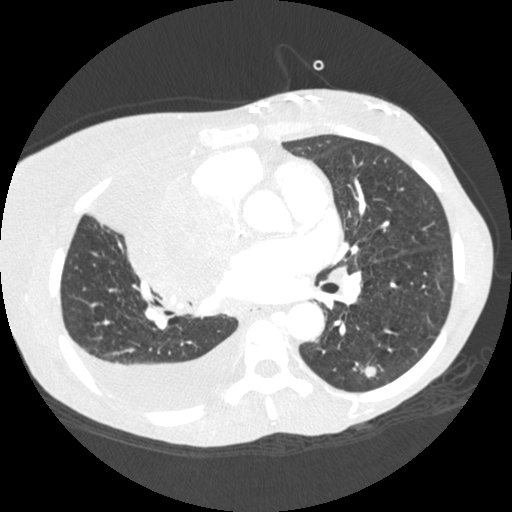
Axial slice 118 of 238 of a chest CT (slice 1 is the lowest), reconstructed with the STANDARD kernel at 120 kVp; 1.25 mm slice thickness and 320 mm image width.
Pulmonary nodule at left=364, top=365, right=377, bottom=378 (box = the union of the readers' outlines on this slice), outlined by all four readers; longest diameter on this slice 8.6 mm on average over the four outlines (8.5–8.7 mm). Ratings, by the readers' most common answer with dissent counted, for the whole nodule: texture 5/5 (solid) from all four readers; margin 4/5 from all four readers; sphericity split among the readers: 4/5 (two), 5/5 (round) (two); calcification absent, all four readers agreeing; internal structure soft tissue from all four readers; subtlety split among the readers: 4/5 (two), 5/5 (two); malignancy likelihood 4/5 by two of four readers; the rest gave 3/5 (one), 5/5 (one). Scale key (1–5): texture non-solid→solid, margin indistinct→circumscribed, sphericity linear→round, subtlety extremely subtle→obvious, malignancy likelihood highly unlikely→highly suspicious of cancer. Box edges are in pixels from the top-left corner of the image.